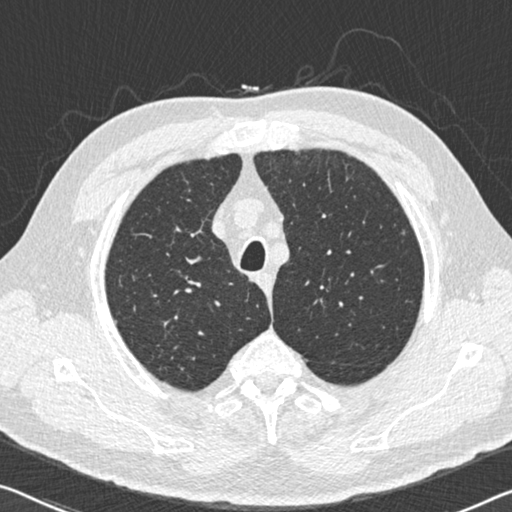
Axial chest CT slice 456 of 536 (counted from the lowest slice); tube voltage 120 kVp, convolution kernel B30f; slices 0.75 mm thick, image width 336 mm.
Pulmonary nodule, outlined by one of the four readers. Box on this slice left=401, top=229, right=406, bottom=236, that reader's outline on this slice; longest diameter on this slice 5.0 mm. That reader's ratings, for the whole nodule: texture 2/5; margin 3/5; sphericity 3/5 (ovoid); calcification absent; internal structure soft tissue; subtlety 3/5; malignancy likelihood 3/5. Scale key (1–5): texture non-solid→solid, margin indistinct→circumscribed, sphericity linear→round, subtlety extremely subtle→obvious, malignancy likelihood highly unlikely→highly suspicious of cancer. Box edges are in pixels from the top-left corner of the image.